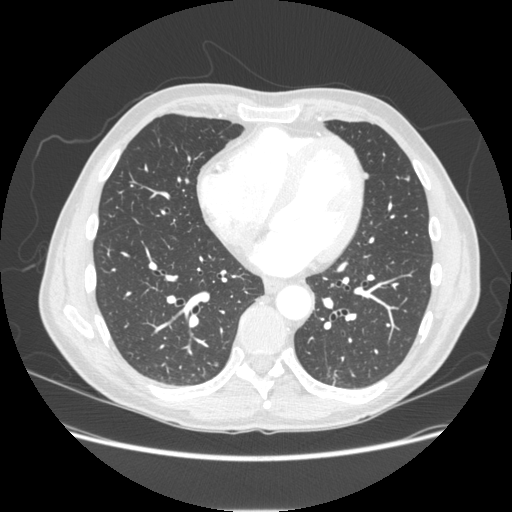
Slice 95/253 of a chest CT, counting up from the lowest; image width 380 mm, slice thickness 1.25 mm. Two pulmonary nodules are outlined on this slice; from the image's left to its right: (1) Pulmonary nodule at left=214, top=361, right=219, bottom=367 (box = the union of the readers' outlines on this slice), outlined by all four readers, three of them on this slice; median longest diameter on this slice 5.2 mm (readers' outlines 3.1–5.2 mm). Ratings, median across the readers with their spread, for the whole nodule: texture 5/5 (solid) from all four readers; median margin 5/5 (circumscribed) (readers ranged 4/5 to 5/5 (circumscribed)); median sphericity 4.5/5 (readers ranged 4/5 to 5/5 (round)); calcification absent from all four readers; internal structure soft tissue, all four readers agreeing; median subtlety 3.5/5 (readers ranged 3–4); malignancy likelihood 2.5/5 at the median of four readers, spread 2–4. (2) Pulmonary nodule outlined by three of the four readers, two of them on this slice; box left=404, top=176, right=410, bottom=182 (the union of the readers' outlines on this slice); longest diameter on this slice 4.7–5.0 mm across the two outlines. The readers' ratings, as ranges where they differ, for the whole nodule: texture 5/5 (solid), all three readers agreeing; margin 5/5 (circumscribed), all three readers agreeing; sphericity from 2/5 to 4/5 across the three readers; calcification absent, all three readers agreeing; internal structure soft tissue, all three readers agreeing; subtlety from 2/5 to 3/5 across the three readers; malignancy likelihood 2–3/5 (the readers disagree). Scale key (1–5): texture non-solid→solid, margin indistinct→circumscribed, sphericity linear→round, subtlety extremely subtle→obvious, malignancy likelihood highly unlikely→highly suspicious of cancer. Box edges are in pixels from the top-left corner of the image.
Acquired at 120 kVp and reconstructed with the STANDARD kernel.